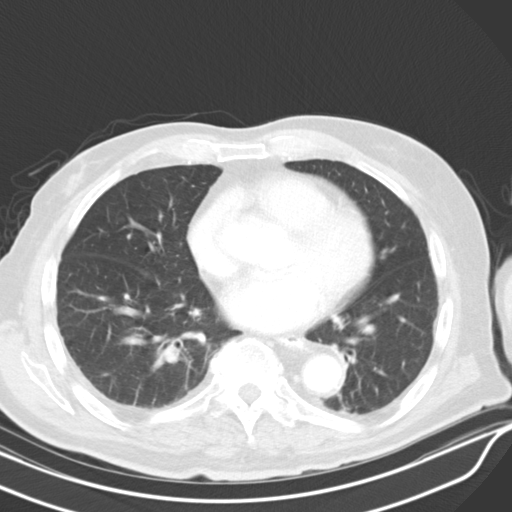
One axial slice (226 of 319, counting up from the lowest) of a chest CT acquired at 130 kVp with the B30s kernel; the image is 373 mm wide and the slice is 4.00 mm thick.
Pulmonary nodule outlined by one of the four readers; box left=332, top=316, right=344, bottom=328 (that reader's outline on this slice); longest diameter on this slice 10.1 mm. Ratings by that reader, for the whole nodule: texture 4/5; margin 2/5; sphericity 2/5; calcification absent; internal structure soft tissue; subtlety 3/5; malignancy likelihood 3/5. Scale key (1–5): texture non-solid→solid, margin indistinct→circumscribed, sphericity linear→round, subtlety extremely subtle→obvious, malignancy likelihood highly unlikely→highly suspicious of cancer. Box edges are in pixels from the top-left corner of the image.